Chest CT, axial plane, 120 kVp, kernel STANDARD. Slice 376/458 from the bottom of the scan; thickness 1.25 mm; image width 300 mm.
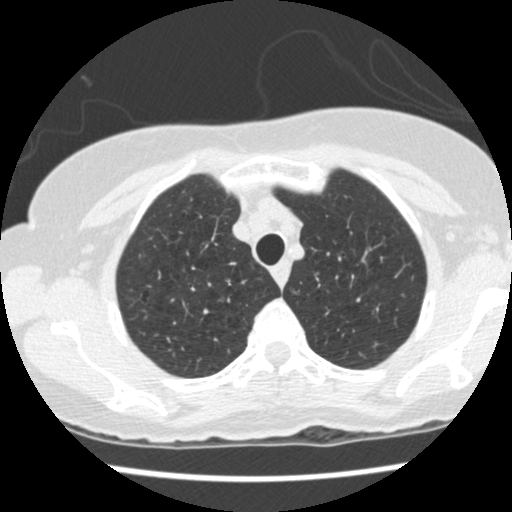
Pulmonary nodule, outlined by all four readers, one of them on this slice. Box on this slice left=140, top=294, right=148, bottom=303, the one reader's outline on this slice; longest diameter on this slice 5.6 mm. Ratings across the readers, for the whole nodule: texture from 4/5 to 5/5 (solid) across the four readers; margin from 3/5 to 4/5 across the four readers; sphericity from 4/5 to 5/5 (round) across the four readers; calcification absent, all four readers agreeing; internal structure soft tissue from all four readers; subtlety rated between 3 and 5 out of 5 by the four readers; malignancy likelihood from 2/5 to 4/5 across the four readers. Scale key (1–5): texture non-solid→solid, margin indistinct→circumscribed, sphericity linear→round, subtlety extremely subtle→obvious, malignancy likelihood highly unlikely→highly suspicious of cancer. Box edges are in pixels from the top-left corner of the image.